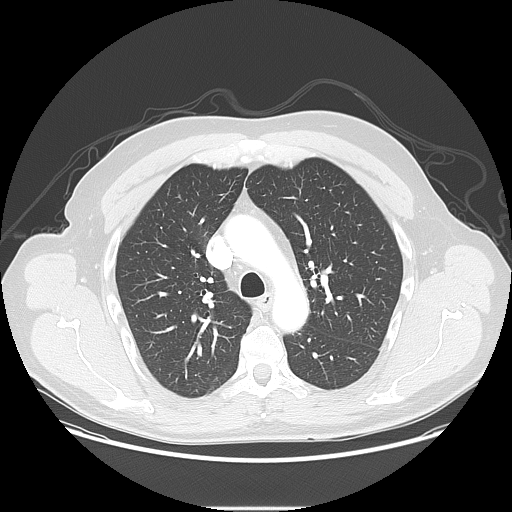
Chest CT, axial plane, 120 kVp, kernel LUNG. Slice 81/117 from the bottom of the scan; thickness 2.50 mm; image width 420 mm.
The readers outlined no nodule of 3 mm or more on this slice.